Axial slice 175 of 242 of a chest CT (slice 1 is the lowest), reconstructed with the LUNG kernel at 120 kVp; 1.25 mm slice thickness and 360 mm image width.
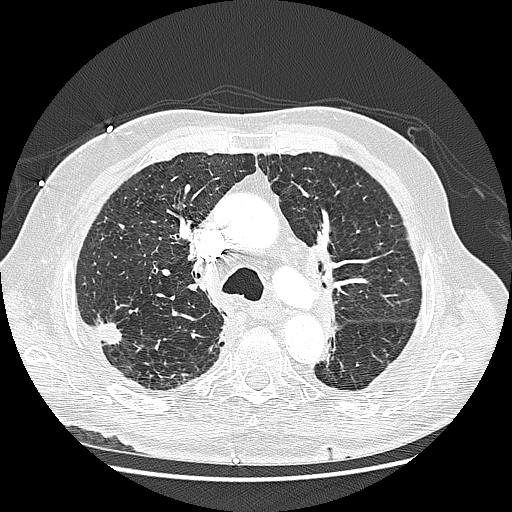
Pulmonary nodule, outlined by three of the four readers. Box on this slice left=91, top=316, right=122, bottom=346, the union of the readers' outlines on this slice; the three outlines give a longest diameter on this slice between 20.5 and 24.4 mm. Ratings across the readers, for the whole nodule: texture 5/5 (solid) from all three readers; margin from 3/5 to 5/5 (circumscribed) across the three readers; sphericity from 3/5 (ovoid) to 4/5 across the three readers; calcification absent from all three readers; internal structure soft tissue from all three readers; subtlety 4–5/5 (the readers disagree); malignancy likelihood rated between 4 and 5 out of 5 by the three readers. Scale key (1–5): texture non-solid→solid, margin indistinct→circumscribed, sphericity linear→round, subtlety extremely subtle→obvious, malignancy likelihood highly unlikely→highly suspicious of cancer. Box edges are in pixels from the top-left corner of the image.